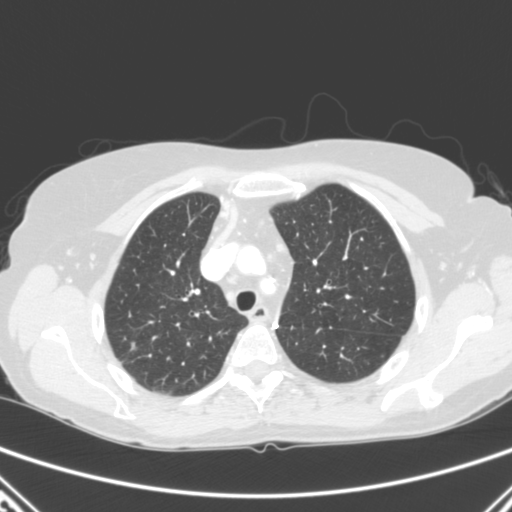
Slice 209/280 of a chest CT, counting up from the lowest; image width 346 mm, slice thickness 2.00 mm. Pulmonary nodule at left=132, top=343, right=134, bottom=349 (box = the one reader's outline on this slice), outlined three times (the source holds two more outlines, not used), one of them on this slice; longest diameter on this slice 4.3 mm. Ratings, median across the readers with their spread, for the whole nodule: texture 5/5 (solid) at the median of three readers, spread 4/5 to 5/5 (solid); margin 3/5 at the median of three readers, spread 3/5 to 4/5; sphericity 3/5 (ovoid) at the median of three readers, spread 2/5 to 5/5 (round); calcification absent from all three readers; internal structure soft tissue from all three readers; subtlety 5/5 from all three readers; median malignancy likelihood 5/5 (readers ranged 4–5). Scale key (1–5): texture non-solid→solid, margin indistinct→circumscribed, sphericity linear→round, subtlety extremely subtle→obvious, malignancy likelihood highly unlikely→highly suspicious of cancer. Box edges are in pixels from the top-left corner of the image.
Scan settings: 120 kVp, B reconstruction kernel.